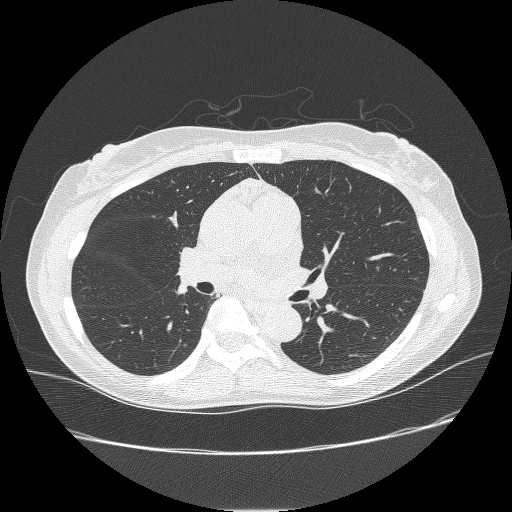
Chest CT, axial plane, 120 kVp, kernel BONE. Slice 146/238 from the bottom of the scan; thickness 1.25 mm; image width 360 mm.
Pulmonary nodule, outlined by three of the four readers, one of them on this slice. Box on this slice left=375, top=267, right=381, bottom=272, the one reader's outline on this slice; longest diameter on this slice 5.0 mm. Ratings across the readers, for the whole nodule: texture from 1/5 (non-solid) to 2/5 across the three readers; margin from 1/5 (indistinct) to 2/5 across the three readers; sphericity from 4/5 to 5/5 (round) across the three readers; calcification absent, all three readers agreeing; internal structure soft tissue from all three readers; subtlety rated between 3 and 4 out of 5 by the three readers; malignancy likelihood 3–4/5 (the readers disagree). Scale key (1–5): texture non-solid→solid, margin indistinct→circumscribed, sphericity linear→round, subtlety extremely subtle→obvious, malignancy likelihood highly unlikely→highly suspicious of cancer. Box edges are in pixels from the top-left corner of the image.